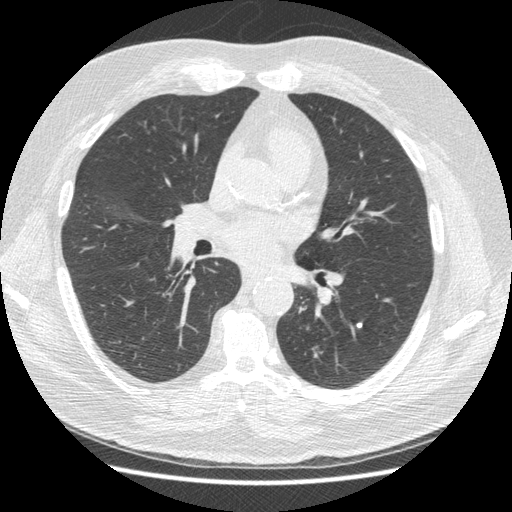
This is axial slice 245 of 487 (slice 1 is the lowest) of a chest CT; the image is 360 mm wide and the slice is 1.25 mm thick. Pulmonary nodule at left=356, top=322, right=363, bottom=329 (box = the union of the readers' outlines on this slice), outlined by all four readers; longest diameter on this slice 5.0 mm on average over the four outlines (4.5–5.7 mm). Ratings, by the readers' most common answer with dissent counted, for the whole nodule: texture 5/5 (solid) from all four readers; margin 5/5 (circumscribed), all four readers agreeing; sphericity 5/5 (round) by two of four readers; the rest gave 3/5 (ovoid) (one), 4/5 (one); calcification solid calcification from all four readers; internal structure soft tissue from all four readers; most readers (three of four) put subtlety at 5/5, others 4/5 (one); malignancy likelihood 1/5 from all four readers. Scale key (1–5): texture non-solid→solid, margin indistinct→circumscribed, sphericity linear→round, subtlety extremely subtle→obvious, malignancy likelihood highly unlikely→highly suspicious of cancer. Box edges are in pixels from the top-left corner of the image.
Tube voltage 120 kVp; convolution kernel STANDARD.